Axial chest CT slice 68 of 104 (counted from the lowest slice); tube voltage 135 kVp, convolution kernel FC01; slices 3.00 mm thick, image width 379 mm.
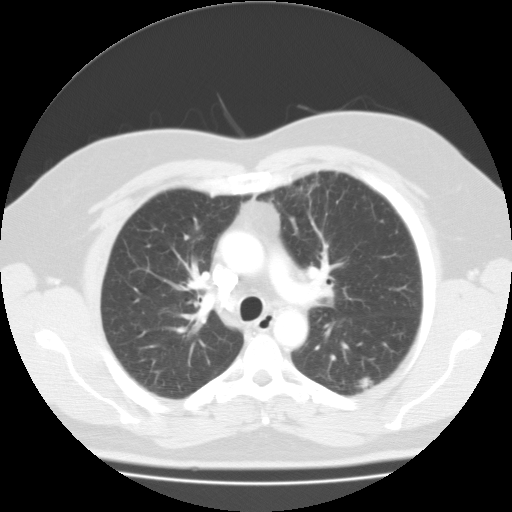
Pulmonary nodule at left=354, top=377, right=375, bottom=390 (box = the union of the readers' outlines on this slice), outlined by three of the four readers; median longest diameter on this slice 14.6 mm (readers' outlines 13.8–15.6 mm). Ratings, median across the readers with their spread, for the whole nodule: median texture 4/5 (readers ranged 3/5 (part-solid) to 5/5 (solid)); median margin 2/5 (readers ranged 1/5 (indistinct) to 3/5); sphericity 3/5 (ovoid) at the median of three readers, spread 3/5 (ovoid) to 5/5 (round); calcification absent, all three readers agreeing; internal structure soft tissue, all three readers agreeing; median subtlety 4/5 (readers ranged 4–5); malignancy likelihood 5/5 at the median of three readers, spread 4–5. Scale key (1–5): texture non-solid→solid, margin indistinct→circumscribed, sphericity linear→round, subtlety extremely subtle→obvious, malignancy likelihood highly unlikely→highly suspicious of cancer. Box edges are in pixels from the top-left corner of the image.